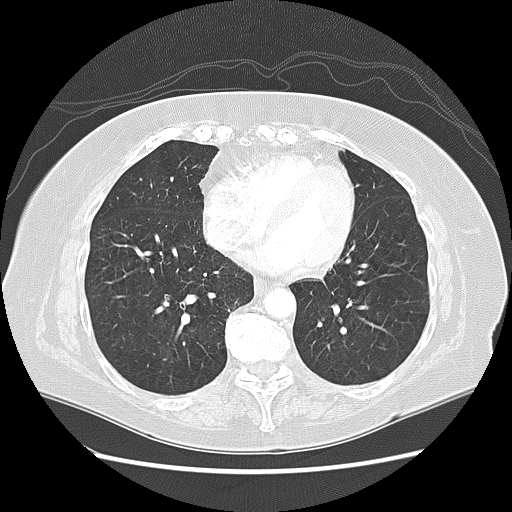
One axial slice (38 of 125, counting up from the lowest) of a chest CT acquired at 120 kVp with the LUNG kernel; the image is 360 mm wide and the slice is 2.50 mm thick.
The readers outlined no nodule of 3 mm or more on this slice.